Axial chest CT slice 75 of 148 (counted from the lowest slice); tube voltage 120 kVp, convolution kernel STANDARD; slices 2.50 mm thick, image width 360 mm.
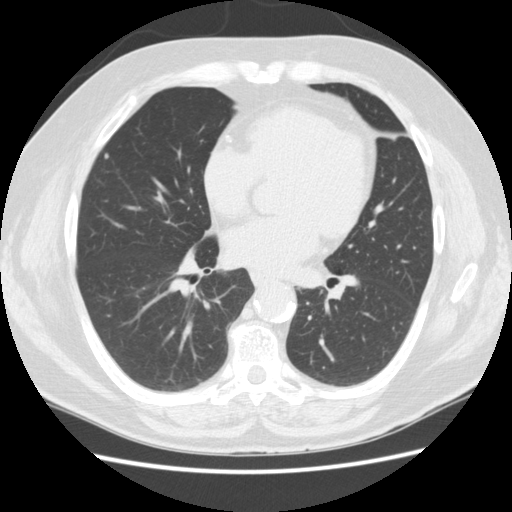
Pulmonary nodule outlined by all four readers; box left=103, top=151, right=109, bottom=159 (the union of the readers' outlines on this slice); longest diameter on this slice 4.1–6.0 mm across the four outlines. Ratings across the readers, for the whole nodule: texture from 4/5 to 5/5 (solid) across the four readers; margin from 4/5 to 5/5 (circumscribed) across the four readers; sphericity 5/5 (round) from all four readers; calcification absent from all four readers; internal structure soft tissue from all four readers; subtlety rated between 3 and 5 out of 5 by the four readers; malignancy likelihood from 1/5 to 2/5 across the four readers. Scale key (1–5): texture non-solid→solid, margin indistinct→circumscribed, sphericity linear→round, subtlety extremely subtle→obvious, malignancy likelihood highly unlikely→highly suspicious of cancer. Box edges are in pixels from the top-left corner of the image.